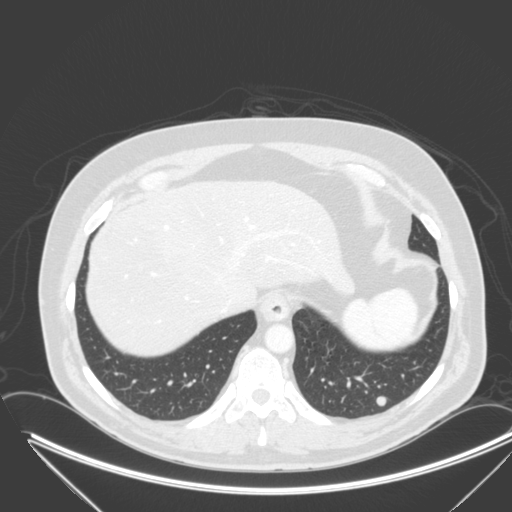
Axial slice 77 of 315 of a chest CT (slice 1 is the lowest), reconstructed with the B kernel at 120 kVp; 2.00 mm slice thickness and 425 mm image width.
Pulmonary nodule at left=375, top=396, right=388, bottom=406 (box = the union of the readers' outlines on this slice), outlined by all four readers; longest diameter on this slice 10.2 mm on average over the four outlines (9.5–11.6 mm). Ratings, by the readers' most common answer with dissent counted, for the whole nodule: texture 5/5 (solid) from all four readers; margin 5/5 (circumscribed) by three of four readers; the rest gave 4/5 (one); sphericity 5/5 (round) by three of four readers; the rest gave 3/5 (ovoid) (one); calcification absent, all four readers agreeing; internal structure soft tissue, all four readers agreeing; subtlety split among the readers: 4/5 (two), 5/5 (two); malignancy likelihood split among the readers: 3/5 (two), 4/5 (two). Scale key (1–5): texture non-solid→solid, margin indistinct→circumscribed, sphericity linear→round, subtlety extremely subtle→obvious, malignancy likelihood highly unlikely→highly suspicious of cancer. Box edges are in pixels from the top-left corner of the image.